One axial slice (237 of 295, counting up from the lowest) of a chest CT acquired at 120 kVp with the STANDARD kernel; the image is 360 mm wide and the slice is 2.50 mm thick.
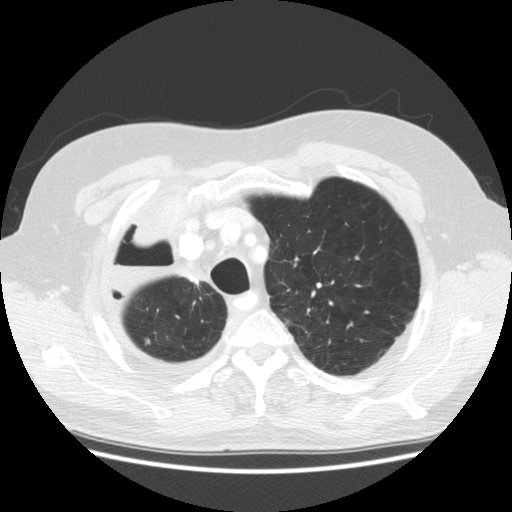
Pulmonary nodule outlined by all four readers; box left=144, top=337, right=150, bottom=345 (the union of the readers' outlines on this slice); the four outlines give a longest diameter on this slice between 5.5 and 6.5 mm. The readers' ratings, as ranges where they differ, for the whole nodule: texture 5/5 (solid) from all four readers; margin from 3/5 to 5/5 (circumscribed) across the four readers; sphericity from 3/5 (ovoid) to 5/5 (round) across the four readers; calcification absent from all four readers; internal structure soft tissue from all four readers; subtlety from 2/5 to 5/5 across the four readers; malignancy likelihood 2–3/5 (the readers disagree). Scale key (1–5): texture non-solid→solid, margin indistinct→circumscribed, sphericity linear→round, subtlety extremely subtle→obvious, malignancy likelihood highly unlikely→highly suspicious of cancer. Box edges are in pixels from the top-left corner of the image.